Axial chest CT slice 441 of 461 (counted from the lowest slice); tube voltage 120 kVp, convolution kernel STANDARD; slices 1.25 mm thick, image width 400 mm.
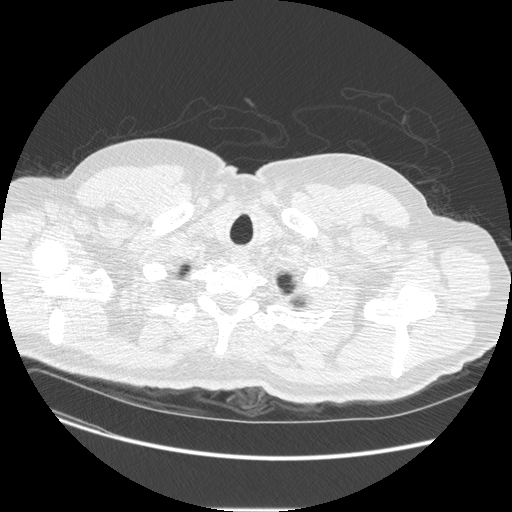
Pulmonary nodule at left=284, top=296, right=291, bottom=302 (box = that reader's outline on this slice), outlined by one of the four readers; longest diameter on this slice 5.7 mm. That reader's ratings, for the whole nodule: texture 5/5 (solid); margin 4/5; sphericity 4/5; calcification absent; internal structure soft tissue; subtlety 5/5; malignancy likelihood 3/5. Scale key (1–5): texture non-solid→solid, margin indistinct→circumscribed, sphericity linear→round, subtlety extremely subtle→obvious, malignancy likelihood highly unlikely→highly suspicious of cancer. Box edges are in pixels from the top-left corner of the image.